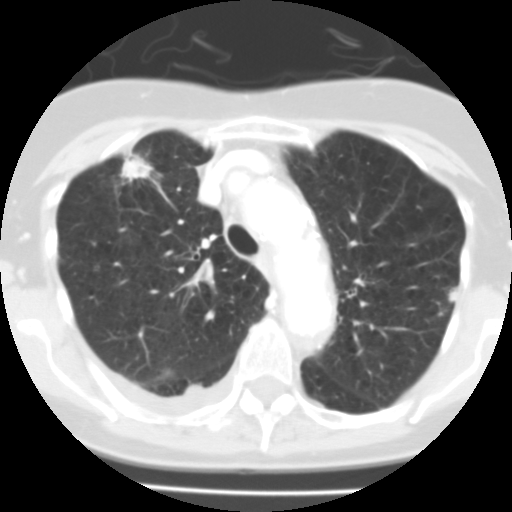
One axial slice (73 of 100, counting up from the lowest) of a chest CT acquired at 135 kVp with the FC01 kernel; the image is 276 mm wide and the slice is 3.00 mm thick.
Two pulmonary nodules on this slice, listed from the image's left to its right. (1) Pulmonary nodule outlined by all four readers; box left=111, top=147, right=164, bottom=188 (the union of the readers' outlines on this slice); the four outlines give a longest diameter on this slice between 13.8 and 28.8 mm. The readers' ratings, as ranges where they differ, for the whole nodule: texture from 4/5 to 5/5 (solid) across the four readers; margin from 1/5 (indistinct) to 4/5 across the four readers; sphericity from 3/5 (ovoid) to 5/5 (round) across the four readers; calcification absent from all four readers; internal structure soft tissue from all four readers; subtlety 5/5, all four readers agreeing; malignancy likelihood from 4/5 to 5/5 across the four readers. (2) Pulmonary nodule, outlined by two of the four readers. Box on this slice left=449, top=287, right=458, bottom=302, the union of the readers' outlines on this slice; median longest diameter on this slice 9.4 mm (readers' outlines 9.4 mm). Median ratings and the readers' spread, for the whole nodule: texture 5/5 (solid) from both readers; margin 4.5/5 at the median of two readers, spread 4/5 to 5/5 (circumscribed); sphericity 3.5/5 at the median of two readers, spread 2/5 to 5/5 (round); calcification absent from both readers; internal structure soft tissue from both readers; subtlety 3.5/5 at the median of two readers, spread 3–4; malignancy likelihood 2.5/5 at the median of two readers, spread 2–3. Scale key (1–5): texture non-solid→solid, margin indistinct→circumscribed, sphericity linear→round, subtlety extremely subtle→obvious, malignancy likelihood highly unlikely→highly suspicious of cancer. Box edges are in pixels from the top-left corner of the image.